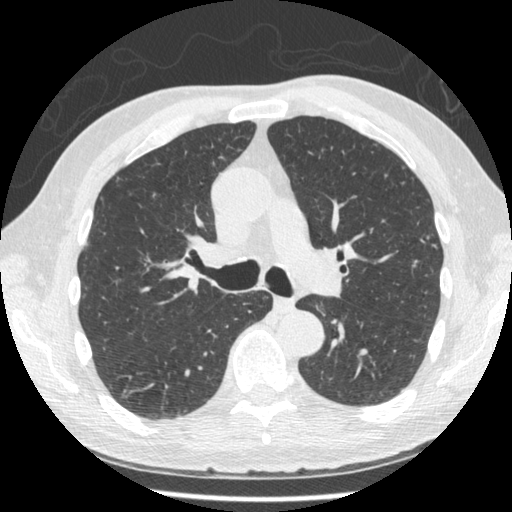
Chest CT, axial plane, 120 kVp, kernel STANDARD. Slice 296/481 from the bottom of the scan; thickness 1.25 mm; image width 340 mm.
Pulmonary nodule outlined by one of the four readers; box left=120, top=389, right=130, bottom=399 (that reader's outline on this slice); longest diameter on this slice 7.7 mm. That reader's ratings, for the whole nodule: texture 5/5 (solid); margin 5/5 (circumscribed); sphericity 3/5 (ovoid); calcification absent; internal structure soft tissue; subtlety 4/5; malignancy likelihood 3/5. Scale key (1–5): texture non-solid→solid, margin indistinct→circumscribed, sphericity linear→round, subtlety extremely subtle→obvious, malignancy likelihood highly unlikely→highly suspicious of cancer. Box edges are in pixels from the top-left corner of the image.